One axial slice (269 of 290, counting up from the lowest) of a chest CT acquired at 120 kVp with the B kernel; the image is 327 mm wide and the slice is 2.00 mm thick.
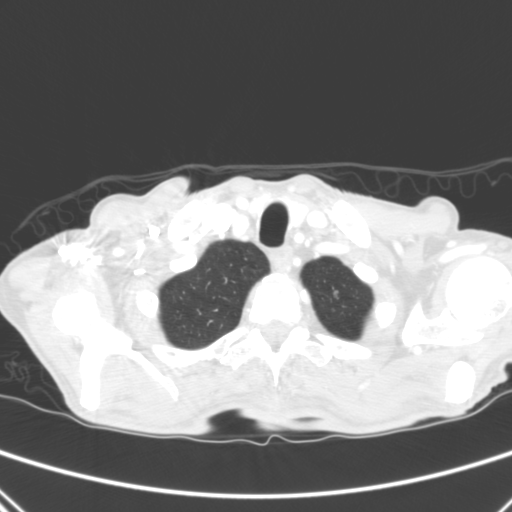
Pulmonary nodule outlined by one of the four readers; box left=334, top=291, right=339, bottom=297 (that reader's outline on this slice); longest diameter on this slice 5.0 mm. That reader's ratings, for the whole nodule: texture 5/5 (solid); margin 4/5; sphericity 3/5 (ovoid); calcification absent; internal structure soft tissue; subtlety 5/5; malignancy likelihood 3/5. Scale key (1–5): texture non-solid→solid, margin indistinct→circumscribed, sphericity linear→round, subtlety extremely subtle→obvious, malignancy likelihood highly unlikely→highly suspicious of cancer. Box edges are in pixels from the top-left corner of the image.